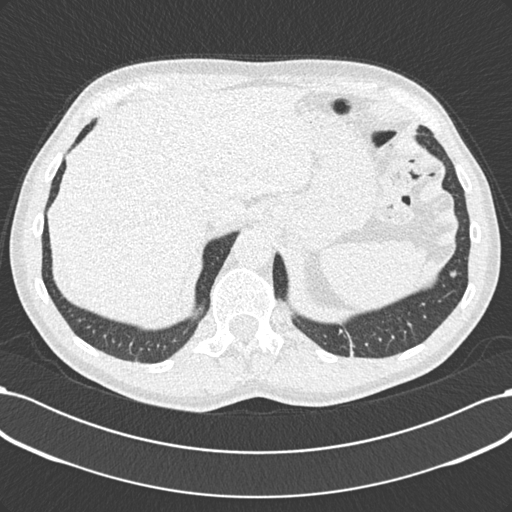
Chest CT, axial plane, 120 kVp, kernel B30f. Slice 44/198 from the bottom of the scan; thickness 2.00 mm; image width 360 mm.
Pulmonary nodule, outlined by all four readers. Box on this slice left=449, top=270, right=458, bottom=278, the union of the readers' outlines on this slice; longest diameter on this slice 3.5–6.5 mm across the four outlines. Ratings across the readers, for the whole nodule: texture from 4/5 to 5/5 (solid) across the four readers; margin from 4/5 to 5/5 (circumscribed) across the four readers; sphericity from 4/5 to 5/5 (round) across the four readers; calcification absent from all four readers; internal structure soft tissue from all four readers; subtlety 4–5/5 (the readers disagree); malignancy likelihood rated between 3 and 4 out of 5 by the four readers. Scale key (1–5): texture non-solid→solid, margin indistinct→circumscribed, sphericity linear→round, subtlety extremely subtle→obvious, malignancy likelihood highly unlikely→highly suspicious of cancer. Box edges are in pixels from the top-left corner of the image.